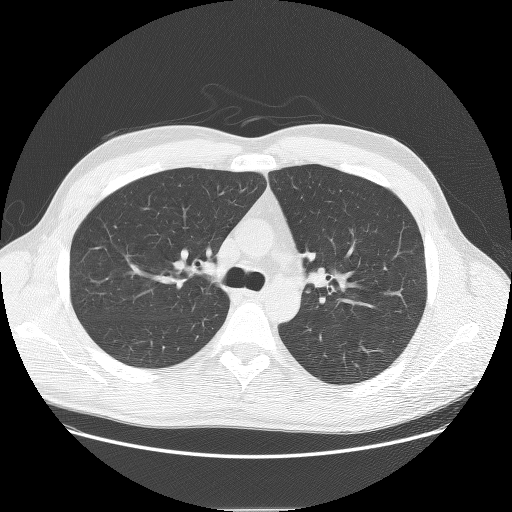
This is axial slice 79 of 121 (slice 1 is the lowest) of a chest CT; the image is 390 mm wide and the slice is 2.50 mm thick. Pulmonary nodule, outlined by two of the four readers. Box on this slice left=304, top=289, right=311, bottom=294, the union of the readers' outlines on this slice; longest diameter on this slice 5.3 mm on average over the two outlines (4.8–5.8 mm). Ratings, by the readers' most common answer with dissent counted, for the whole nodule: texture split among the readers: 3/5 (part-solid) (one), 4/5 (one); margin 5/5 (circumscribed) from both readers; sphericity 5/5 (round), both readers agreeing; calcification absent from both readers; internal structure soft tissue from both readers; subtlety 2/5 from both readers; malignancy likelihood split among the readers: 2/5 (one), 3/5 (one). Scale key (1–5): texture non-solid→solid, margin indistinct→circumscribed, sphericity linear→round, subtlety extremely subtle→obvious, malignancy likelihood highly unlikely→highly suspicious of cancer. Box edges are in pixels from the top-left corner of the image.
Scan settings: 140 kVp, BONE reconstruction kernel.